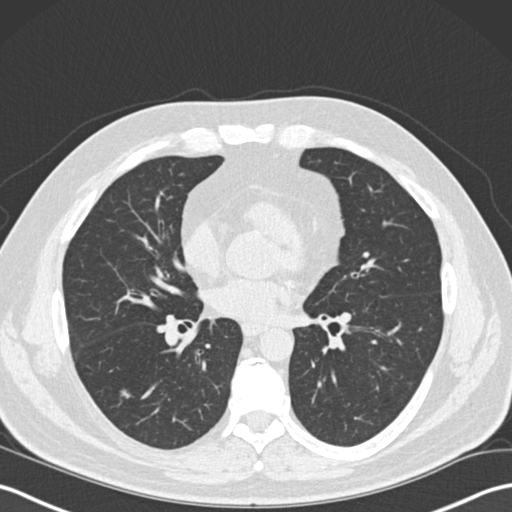
This is axial slice 97 of 191 (slice 1 is the lowest) of a chest CT; the image is 350 mm wide and the slice is 2.00 mm thick. Pulmonary nodule at left=119, top=388, right=131, bottom=399 (box = the union of the readers' outlines on this slice), outlined by all four readers; the four outlines give a longest diameter on this slice between 8.0 and 9.3 mm. Ratings across the readers, for the whole nodule: texture from 3/5 (part-solid) to 5/5 (solid) across the four readers; margin from 2/5 to 4/5 across the four readers; sphericity 3/5 (ovoid), all four readers agreeing; calcification absent from all four readers; internal structure soft tissue, all four readers agreeing; subtlety rated between 2 and 5 out of 5 by the four readers; malignancy likelihood from 2/5 to 4/5 across the four readers. Scale key (1–5): texture non-solid→solid, margin indistinct→circumscribed, sphericity linear→round, subtlety extremely subtle→obvious, malignancy likelihood highly unlikely→highly suspicious of cancer. Box edges are in pixels from the top-left corner of the image.
Tube voltage 120 kVp; convolution kernel B30f.